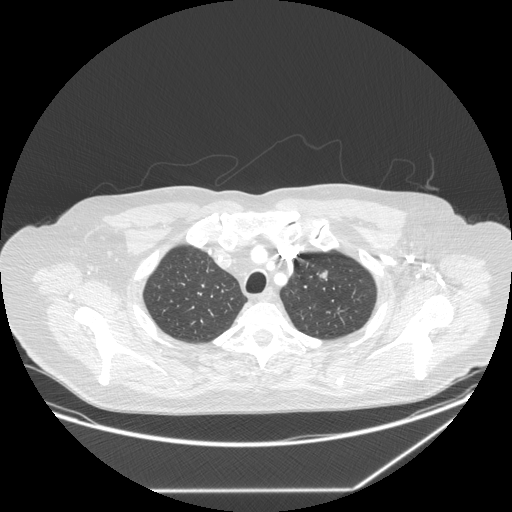
One axial slice (217 of 258, counting up from the lowest) of a chest CT acquired at 120 kVp with the STANDARD kernel; the image is 440 mm wide and the slice is 1.25 mm thick.
Pulmonary nodule at left=319, top=270, right=328, bottom=281 (box = the union of the readers' outlines on this slice), outlined by all four readers; median longest diameter on this slice 8.1 mm (readers' outlines 6.7–8.8 mm). Ratings, median across the readers with their spread, for the whole nodule: texture 5/5 (solid) from all four readers; median margin 4.5/5 (readers ranged 4/5 to 5/5 (circumscribed)); sphericity 3.5/5 at the median of four readers, spread 3/5 (ovoid) to 5/5 (round); calcification absent from all four readers; internal structure soft tissue from all four readers; subtlety 5/5 at the median of four readers, spread 4–5; median malignancy likelihood 3.5/5 (readers ranged 3–4). Scale key (1–5): texture non-solid→solid, margin indistinct→circumscribed, sphericity linear→round, subtlety extremely subtle→obvious, malignancy likelihood highly unlikely→highly suspicious of cancer. Box edges are in pixels from the top-left corner of the image.